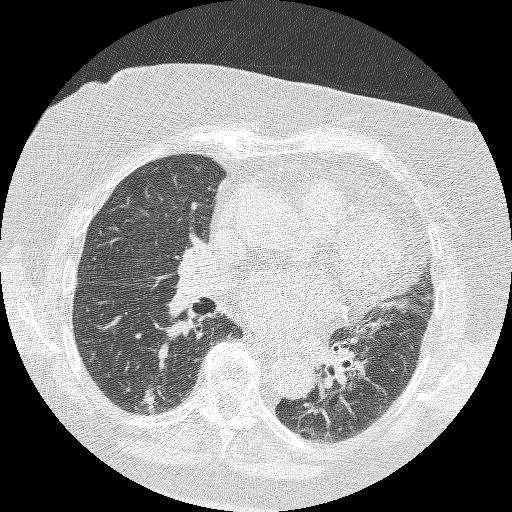
One axial slice (138 of 235, counting up from the lowest) of a chest CT acquired at 120 kVp with the BONE kernel; the image is 320 mm wide and the slice is 1.25 mm thick.
Pulmonary nodule outlined by two of the four readers; box left=136, top=388, right=157, bottom=413 (the union of the readers' outlines on this slice); longest diameter on this slice 10.8–16.4 mm across the two outlines. Ratings across the readers, for the whole nodule: texture 5/5 (solid), both readers agreeing; margin from 2/5 to 5/5 (circumscribed) across the two readers; sphericity from 1/5 (linear) to 2/5 across the two readers; calcification absent from both readers; internal structure soft tissue from both readers; subtlety 5/5 from both readers; malignancy likelihood 3/5, both readers agreeing. Scale key (1–5): texture non-solid→solid, margin indistinct→circumscribed, sphericity linear→round, subtlety extremely subtle→obvious, malignancy likelihood highly unlikely→highly suspicious of cancer. Box edges are in pixels from the top-left corner of the image.